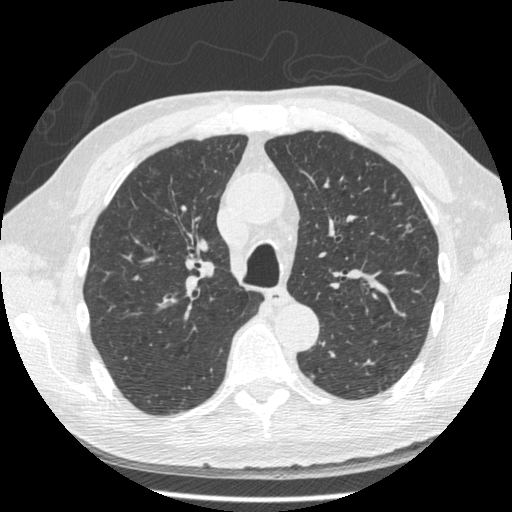
One axial slice (327 of 481, counting up from the lowest) of a chest CT acquired at 120 kVp with the STANDARD kernel; the image is 340 mm wide and the slice is 1.25 mm thick.
Pulmonary nodule at left=391, top=193, right=396, bottom=198 (box = that reader's outline on this slice), outlined by one of the four readers; longest diameter on this slice 4.3 mm. That reader's ratings, for the whole nodule: texture 5/5 (solid); margin 5/5 (circumscribed); sphericity 4/5; calcification absent; internal structure soft tissue; subtlety 4/5; malignancy likelihood 3/5. Scale key (1–5): texture non-solid→solid, margin indistinct→circumscribed, sphericity linear→round, subtlety extremely subtle→obvious, malignancy likelihood highly unlikely→highly suspicious of cancer. Box edges are in pixels from the top-left corner of the image.